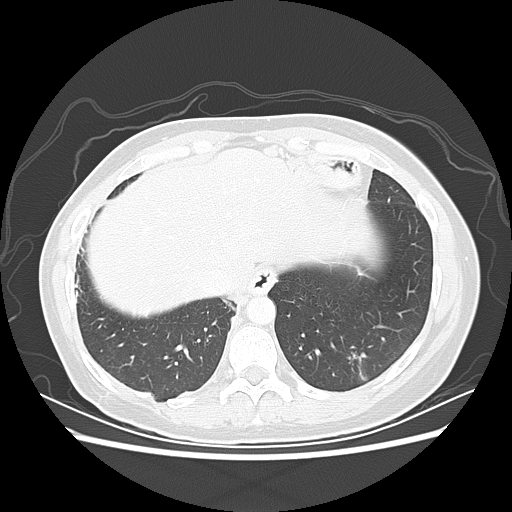
Slice 52/133 of a chest CT, counting up from the lowest; image width 360 mm, slice thickness 2.50 mm. Pulmonary nodule, outlined by all four readers, one of them on this slice. Box on this slice left=353, top=354, right=357, bottom=359, the one reader's outline on this slice; longest diameter on this slice 4.1 mm. Median ratings and the readers' spread, for the whole nodule: texture 5/5 (solid) at the median of four readers, spread 4/5 to 5/5 (solid); median margin 4/5 (readers ranged 3/5 to 4/5); sphericity 3/5 (ovoid) at the median of four readers, spread 3/5 (ovoid) to 5/5 (round); calcification absent from all four readers; internal structure soft tissue, all four readers agreeing; subtlety 4.5/5 at the median of four readers, spread 4–5; median malignancy likelihood 4/5 (readers ranged 3–4). Scale key (1–5): texture non-solid→solid, margin indistinct→circumscribed, sphericity linear→round, subtlety extremely subtle→obvious, malignancy likelihood highly unlikely→highly suspicious of cancer. Box edges are in pixels from the top-left corner of the image.
Tube voltage 120 kVp; convolution kernel LUNG.